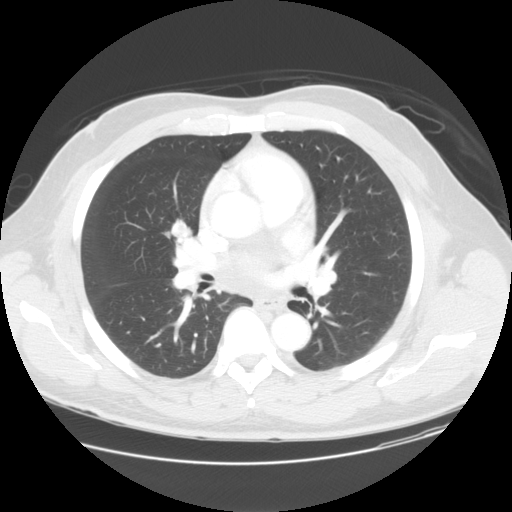
Axial chest CT slice 85 of 144 (counted from the lowest slice); tube voltage 120 kVp, convolution kernel STANDARD; slices 2.50 mm thick, image width 400 mm.
Pulmonary nodule outlined by three of the four readers; box left=170, top=218, right=193, bottom=243 (the union of the readers' outlines on this slice); longest diameter on this slice 17.2–18.3 mm across the three outlines. The readers' ratings, as ranges where they differ, for the whole nodule: texture 5/5 (solid), all three readers agreeing; margin from 4/5 to 5/5 (circumscribed) across the three readers; sphericity from 3/5 (ovoid) to 4/5 across the three readers; calcification: absent (two), non-central calcification (one); internal structure soft tissue from all three readers; subtlety from 4/5 to 5/5 across the three readers; malignancy likelihood 3–4/5 (the readers disagree). Scale key (1–5): texture non-solid→solid, margin indistinct→circumscribed, sphericity linear→round, subtlety extremely subtle→obvious, malignancy likelihood highly unlikely→highly suspicious of cancer. Box edges are in pixels from the top-left corner of the image.